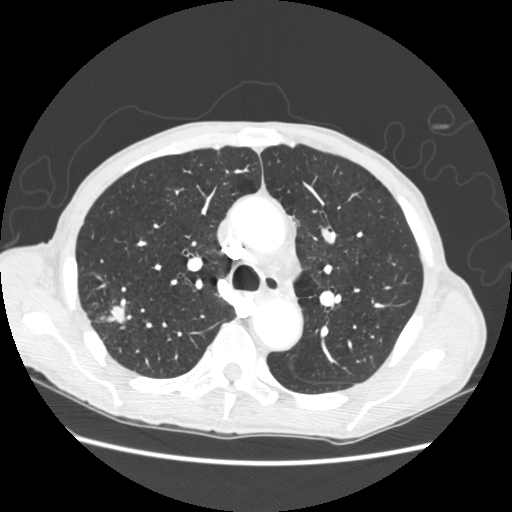
One axial slice (164 of 248, counting up from the lowest) of a chest CT acquired at 120 kVp with the STANDARD kernel; the image is 360 mm wide and the slice is 1.25 mm thick.
Pulmonary nodule outlined by all four readers; box left=94, top=299, right=131, bottom=325 (the union of the readers' outlines on this slice); the four outlines give a longest diameter on this slice between 14.2 and 22.3 mm. Ratings across the readers, for the whole nodule: texture 5/5 (solid) from all four readers; margin from 2/5 to 5/5 (circumscribed) across the four readers; sphericity from 3/5 (ovoid) to 4/5 across the four readers; calcification absent from all four readers; internal structure soft tissue from all four readers; subtlety 5/5 from all four readers; malignancy likelihood rated between 3 and 5 out of 5 by the four readers. Scale key (1–5): texture non-solid→solid, margin indistinct→circumscribed, sphericity linear→round, subtlety extremely subtle→obvious, malignancy likelihood highly unlikely→highly suspicious of cancer. Box edges are in pixels from the top-left corner of the image.